Axial chest CT slice 236 of 408 (counted from the lowest slice); tube voltage 120 kVp, convolution kernel B30f; slices 0.75 mm thick, image width 272 mm.
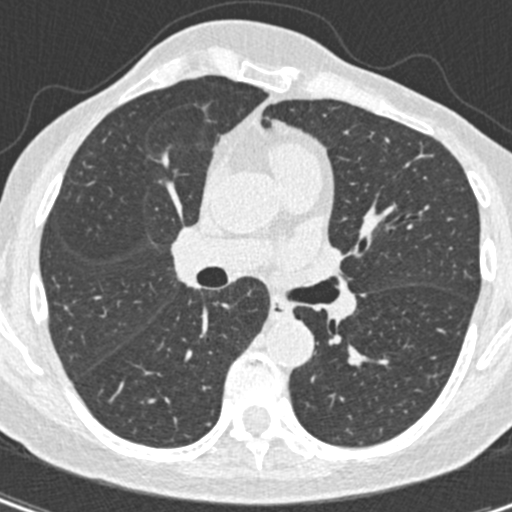
Pulmonary nodule at left=464, top=215, right=467, bottom=218 (box = that reader's outline on this slice), outlined by one of the four readers; longest diameter on this slice 2.3 mm. That reader's ratings, for the whole nodule: texture 5/5 (solid); margin 5/5 (circumscribed); sphericity 5/5 (round); calcification absent; internal structure soft tissue; subtlety 5/5; malignancy likelihood 2/5. Scale key (1–5): texture non-solid→solid, margin indistinct→circumscribed, sphericity linear→round, subtlety extremely subtle→obvious, malignancy likelihood highly unlikely→highly suspicious of cancer. Box edges are in pixels from the top-left corner of the image.